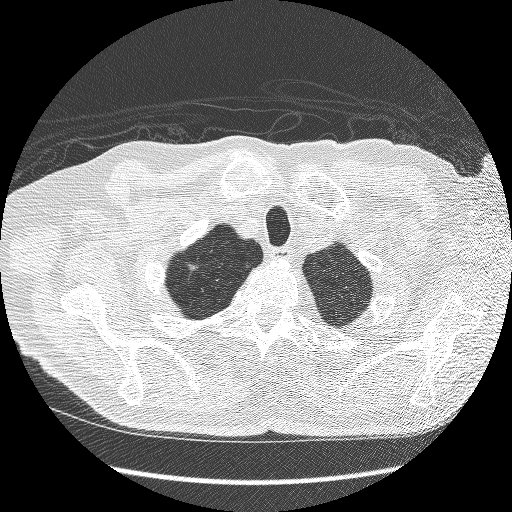
Axial slice 220 of 241 of a chest CT (slice 1 is the lowest), reconstructed with the BONE kernel at 120 kVp; 1.25 mm slice thickness and 360 mm image width.
Pulmonary nodule at left=187, top=263, right=199, bottom=279 (box = the union of the readers' outlines on this slice), outlined by three of the four readers; median longest diameter on this slice 8.7 mm (readers' outlines 5.4–10.7 mm). Median ratings and the readers' spread, for the whole nodule: texture 5/5 (solid) from all three readers; margin 4/5 at the median of three readers, spread 3/5 to 5/5 (circumscribed); median sphericity 3/5 (ovoid) (readers ranged 2/5 to 3/5 (ovoid)); calcification absent from all three readers; internal structure soft tissue from all three readers; subtlety 4/5 at the median of three readers, spread 3–5; median malignancy likelihood 3/5 (readers ranged 2–3). Scale key (1–5): texture non-solid→solid, margin indistinct→circumscribed, sphericity linear→round, subtlety extremely subtle→obvious, malignancy likelihood highly unlikely→highly suspicious of cancer. Box edges are in pixels from the top-left corner of the image.